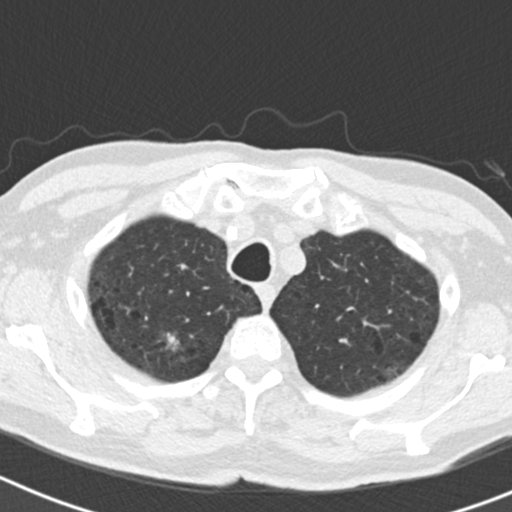
Axial chest CT slice 158 of 186 (counted from the lowest slice); 2.00 mm thick, image width 300 mm. Pulmonary nodule at left=168, top=335, right=179, bottom=349 (box = that reader's outline on this slice), outlined by one of the four readers; longest diameter on this slice 9.8 mm. That reader's ratings, for the whole nodule: texture 3/5 (part-solid); margin 2/5; sphericity 4/5; calcification absent; internal structure soft tissue; subtlety 4/5; malignancy likelihood 3/5. Scale key (1–5): texture non-solid→solid, margin indistinct→circumscribed, sphericity linear→round, subtlety extremely subtle→obvious, malignancy likelihood highly unlikely→highly suspicious of cancer. Box edges are in pixels from the top-left corner of the image.
Scan settings: 120 kVp, B30f reconstruction kernel.